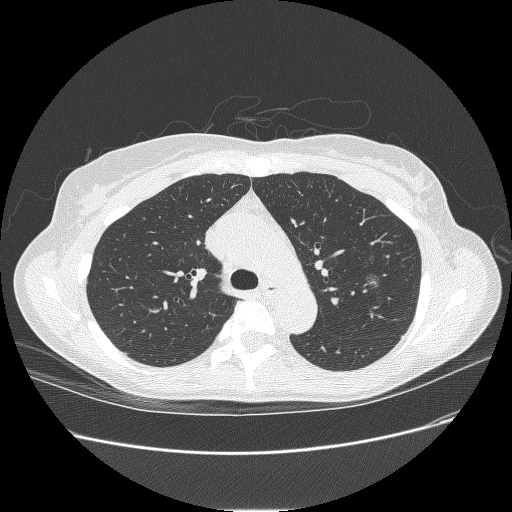
Chest CT, axial plane, 120 kVp, kernel BONE. Slice 177/238 from the bottom of the scan; thickness 1.25 mm; image width 360 mm.
Pulmonary nodule outlined by all four readers; box left=364, top=272, right=381, bottom=291 (the union of the readers' outlines on this slice); longest diameter on this slice 10.4–14.2 mm across the four outlines. The readers' ratings, as ranges where they differ, for the whole nodule: texture from 1/5 (non-solid) to 3/5 (part-solid) across the four readers; margin from 1/5 (indistinct) to 5/5 (circumscribed) across the four readers; sphericity from 3/5 (ovoid) to 4/5 across the four readers; calcification absent from all four readers; internal structure soft tissue, all four readers agreeing; subtlety 3–5/5 (the readers disagree); malignancy likelihood rated between 2 and 4 out of 5 by the four readers. Scale key (1–5): texture non-solid→solid, margin indistinct→circumscribed, sphericity linear→round, subtlety extremely subtle→obvious, malignancy likelihood highly unlikely→highly suspicious of cancer. Box edges are in pixels from the top-left corner of the image.